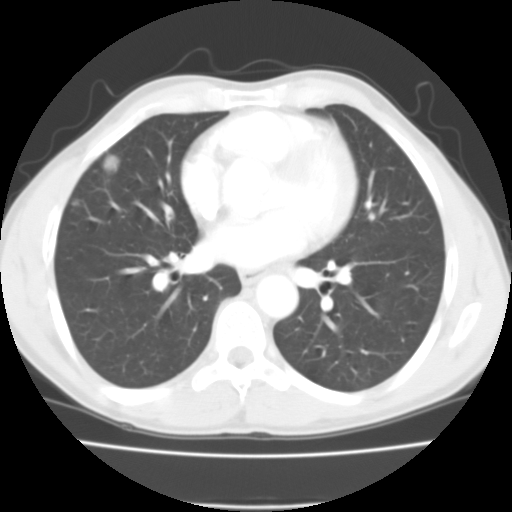
Axial chest CT slice 51 of 104 (counted from the lowest slice); 3.00 mm thick, image width 318 mm. Pulmonary nodule, outlined by all four readers. Box on this slice left=103, top=155, right=119, bottom=176, the union of the readers' outlines on this slice; longest diameter on this slice 12.2 mm on average over the four outlines (10.2–13.6 mm). Ratings, by the readers' most common answer with dissent counted, for the whole nodule: texture 5/5 (solid) by three of four readers; the rest gave 4/5 (one); margin split among the readers: 4/5 (two), 5/5 (circumscribed) (two); sphericity 4/5 by three of four readers; the rest gave 5/5 (round) (one); calcification absent, all four readers agreeing; internal structure soft tissue, all four readers agreeing; subtlety 5/5 from all four readers; malignancy likelihood 3/5, all four readers agreeing. Scale key (1–5): texture non-solid→solid, margin indistinct→circumscribed, sphericity linear→round, subtlety extremely subtle→obvious, malignancy likelihood highly unlikely→highly suspicious of cancer. Box edges are in pixels from the top-left corner of the image.
Tube voltage 135 kVp; convolution kernel FC01.